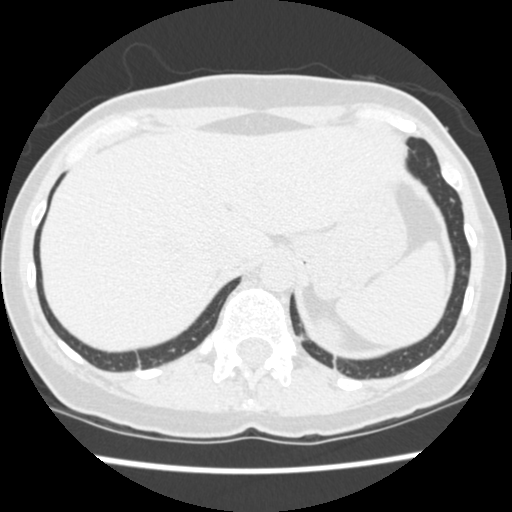
Axial slice 62 of 471 of a chest CT (slice 1 is the lowest), reconstructed with the STANDARD kernel at 120 kVp; 1.25 mm slice thickness and 300 mm image width.
Pulmonary nodule outlined by all four readers, three of them on this slice; box left=449, top=196, right=456, bottom=203 (the union of the readers' outlines on this slice); longest diameter on this slice 3.6 mm on average over the three outlines (2.9–5.0 mm). Ratings, by the readers' most common answer with dissent counted, for the whole nodule: texture 5/5 (solid) from all four readers; margin 4/5 by three of four readers; the rest gave 5/5 (circumscribed) (one); sphericity 3/5 (ovoid) by three of four readers; the rest gave 5/5 (round) (one); calcification absent from all four readers; internal structure soft tissue, all four readers agreeing; subtlety 3/5 by three of four readers; the rest gave 4/5 (one); malignancy likelihood 3/5 by two of four readers; the rest gave 2/5 (one), 4/5 (one). Scale key (1–5): texture non-solid→solid, margin indistinct→circumscribed, sphericity linear→round, subtlety extremely subtle→obvious, malignancy likelihood highly unlikely→highly suspicious of cancer. Box edges are in pixels from the top-left corner of the image.